Chest CT, axial plane, 140 kVp, kernel STANDARD. Slice 446/501 from the bottom of the scan; thickness 1.25 mm; image width 360 mm.
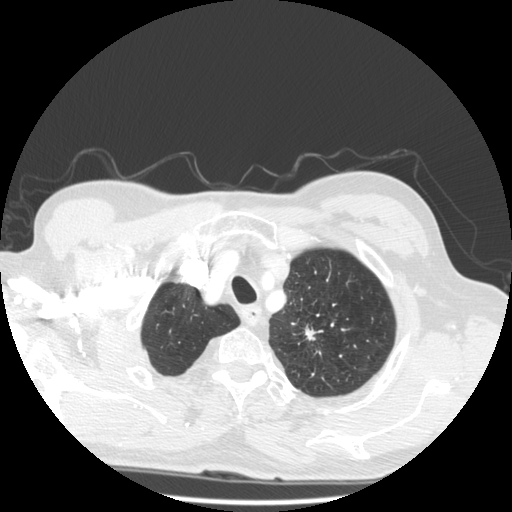
Pulmonary nodule, outlined by three of the four readers. Box on this slice left=305, top=325, right=324, bottom=341, the union of the readers' outlines on this slice; median longest diameter on this slice 11.6 mm (readers' outlines 9.6–13.7 mm). Ratings, median across the readers with their spread, for the whole nodule: median texture 5/5 (solid) (readers ranged 4/5 to 5/5 (solid)); median margin 3/5 (readers ranged 1/5 (indistinct) to 5/5 (circumscribed)); sphericity 3/5 (ovoid) at the median of three readers, spread 2/5 to 5/5 (round); calcification absent from all three readers; internal structure soft tissue from all three readers; subtlety 5/5, all three readers agreeing; malignancy likelihood 5/5 at the median of three readers, spread 4–5. Scale key (1–5): texture non-solid→solid, margin indistinct→circumscribed, sphericity linear→round, subtlety extremely subtle→obvious, malignancy likelihood highly unlikely→highly suspicious of cancer. Box edges are in pixels from the top-left corner of the image.